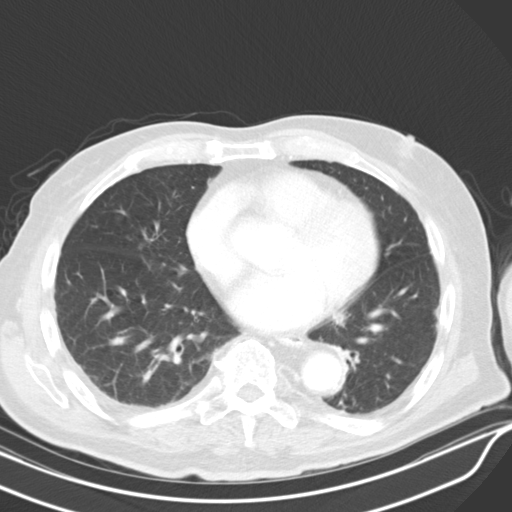
Axial chest CT slice 223 of 319 (counted from the lowest slice); tube voltage 130 kVp, convolution kernel B30s; slices 4.00 mm thick, image width 373 mm.
Two pulmonary nodules on this slice, listed from the image's left to its right. (1) Pulmonary nodule, outlined by three of the four readers, one of them on this slice. Box on this slice left=137, top=243, right=143, bottom=250, the one reader's outline on this slice; longest diameter on this slice 5.2 mm. The readers' prevailing ratings and who disagreed, for the whole nodule: texture split among the readers: 2/5 (one), 4/5 (one), 5/5 (solid) (one); most readers (two of three) put margin at 4/5, others 2/5 (one); sphericity split among the readers: 2/5 (one), 3/5 (ovoid) (one), 4/5 (one); calcification absent, all three readers agreeing; internal structure soft tissue from all three readers; subtlety split among the readers: 2/5 (one), 4/5 (one), 5/5 (one); most readers (two of three) put malignancy likelihood at 2/5, others 3/5 (one). (2) Pulmonary nodule, outlined by one of the four readers. Box on this slice left=332, top=311, right=350, bottom=327, that reader's outline on this slice; longest diameter on this slice 14.0 mm. That reader's ratings, for the whole nodule: texture 4/5; margin 2/5; sphericity 2/5; calcification absent; internal structure soft tissue; subtlety 3/5; malignancy likelihood 3/5. Scale key (1–5): texture non-solid→solid, margin indistinct→circumscribed, sphericity linear→round, subtlety extremely subtle→obvious, malignancy likelihood highly unlikely→highly suspicious of cancer. Box edges are in pixels from the top-left corner of the image.